One axial slice (448 of 501, counting up from the lowest) of a chest CT acquired at 140 kVp with the STANDARD kernel; the image is 360 mm wide and the slice is 1.25 mm thick.
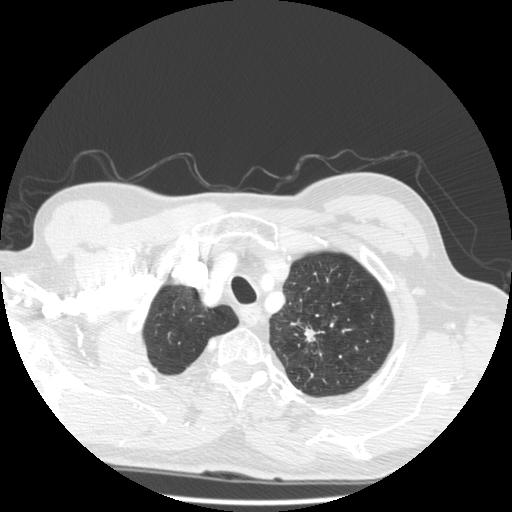
Pulmonary nodule outlined by three of the four readers; box left=304, top=326, right=325, bottom=343 (the union of the readers' outlines on this slice); median longest diameter on this slice 10.0 mm (readers' outlines 9.2–15.4 mm). Ratings, median across the readers with their spread, for the whole nodule: median texture 5/5 (solid) (readers ranged 4/5 to 5/5 (solid)); margin 3/5 at the median of three readers, spread 1/5 (indistinct) to 5/5 (circumscribed); median sphericity 3/5 (ovoid) (readers ranged 2/5 to 5/5 (round)); calcification absent, all three readers agreeing; internal structure soft tissue, all three readers agreeing; subtlety 5/5 from all three readers; median malignancy likelihood 5/5 (readers ranged 4–5). Scale key (1–5): texture non-solid→solid, margin indistinct→circumscribed, sphericity linear→round, subtlety extremely subtle→obvious, malignancy likelihood highly unlikely→highly suspicious of cancer. Box edges are in pixels from the top-left corner of the image.